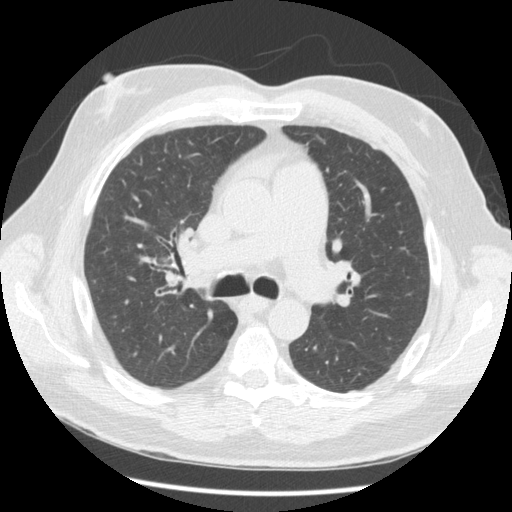
One axial slice (110 of 163, counting up from the lowest) of a chest CT acquired at 120 kVp with the STANDARD kernel; the image is 360 mm wide and the slice is 2.50 mm thick.
Pulmonary nodule, outlined by two of the four readers, one of them on this slice. Box on this slice left=350, top=342, right=355, bottom=346, the one reader's outline on this slice; longest diameter on this slice 4.5 mm. The readers' ratings, as ranges where they differ, for the whole nodule: texture 5/5 (solid) from both readers; margin 5/5 (circumscribed) from both readers; sphericity from 4/5 to 5/5 (round) across the two readers; calcification split among the readers: solid calcification (one), absent (one); internal structure soft tissue from both readers; subtlety 5/5, both readers agreeing; malignancy likelihood 1/5, both readers agreeing. Scale key (1–5): texture non-solid→solid, margin indistinct→circumscribed, sphericity linear→round, subtlety extremely subtle→obvious, malignancy likelihood highly unlikely→highly suspicious of cancer. Box edges are in pixels from the top-left corner of the image.